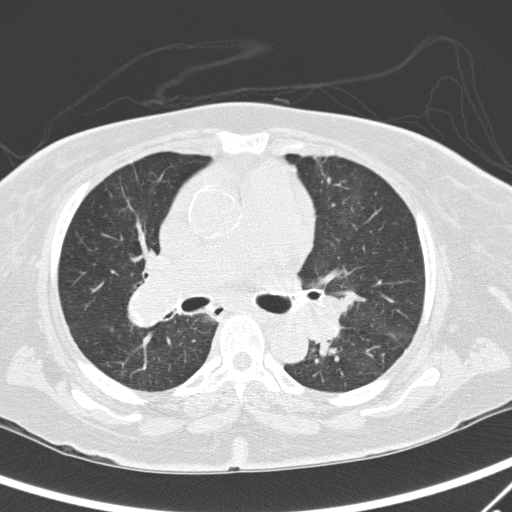
Chest CT, axial plane, 120 kVp, kernel D. Slice 174/295 from the bottom of the scan; thickness 2.00 mm; image width 349 mm.
Pulmonary nodule outlined by one of the four readers; box left=121, top=370, right=126, bottom=377 (that reader's outline on this slice); longest diameter on this slice 5.0 mm. Ratings by that reader, for the whole nodule: texture 4/5; margin 1/5 (indistinct); sphericity 3/5 (ovoid); calcification absent; internal structure soft tissue; subtlety 5/5; malignancy likelihood 5/5. Scale key (1–5): texture non-solid→solid, margin indistinct→circumscribed, sphericity linear→round, subtlety extremely subtle→obvious, malignancy likelihood highly unlikely→highly suspicious of cancer. Box edges are in pixels from the top-left corner of the image.